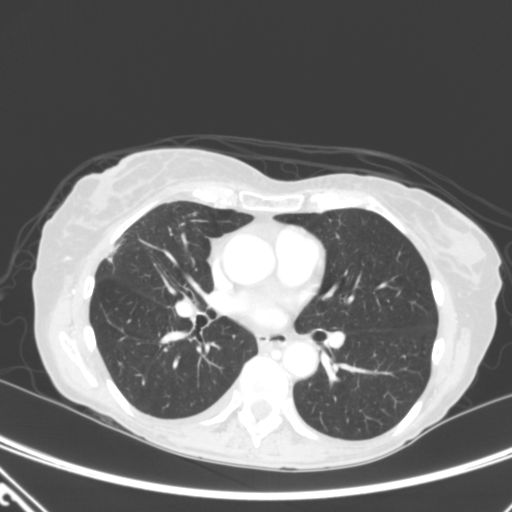
This is axial slice 176 of 320 (slice 1 is the lowest) of a chest CT; the image is 339 mm wide and the slice is 2.00 mm thick. Pulmonary nodule, outlined by all four readers. Box on this slice left=105, top=243, right=120, bottom=263, the union of the readers' outlines on this slice; median longest diameter on this slice 10.5 mm (readers' outlines 9.5–14.0 mm). Median ratings and the readers' spread, for the whole nodule: texture 5/5 (solid), all four readers agreeing; margin 4/5 at the median of four readers, spread 3/5 to 5/5 (circumscribed); median sphericity 3.5/5 (readers ranged 3/5 (ovoid) to 5/5 (round)); calcification absent from all four readers; internal structure soft tissue from all four readers; subtlety 5/5, all four readers agreeing; malignancy likelihood 4.5/5 at the median of four readers, spread 2–5. Scale key (1–5): texture non-solid→solid, margin indistinct→circumscribed, sphericity linear→round, subtlety extremely subtle→obvious, malignancy likelihood highly unlikely→highly suspicious of cancer. Box edges are in pixels from the top-left corner of the image.
Scan settings: 120 kVp, B reconstruction kernel.